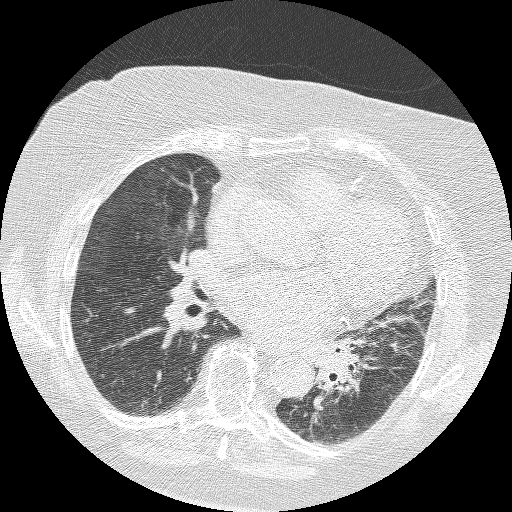
One axial slice (134 of 235, counting up from the lowest) of a chest CT acquired at 120 kVp with the BONE kernel; the image is 320 mm wide and the slice is 1.25 mm thick.
Pulmonary nodule at left=141, top=398, right=147, bottom=405 (box = the one reader's outline on this slice), outlined by two of the four readers, one of them on this slice; longest diameter on this slice 5.4 mm. The readers' ratings, as ranges where they differ, for the whole nodule: texture 5/5 (solid) from both readers; margin from 2/5 to 5/5 (circumscribed) across the two readers; sphericity from 1/5 (linear) to 2/5 across the two readers; calcification absent from both readers; internal structure soft tissue from both readers; subtlety 5/5, both readers agreeing; malignancy likelihood 3/5 from both readers. Scale key (1–5): texture non-solid→solid, margin indistinct→circumscribed, sphericity linear→round, subtlety extremely subtle→obvious, malignancy likelihood highly unlikely→highly suspicious of cancer. Box edges are in pixels from the top-left corner of the image.